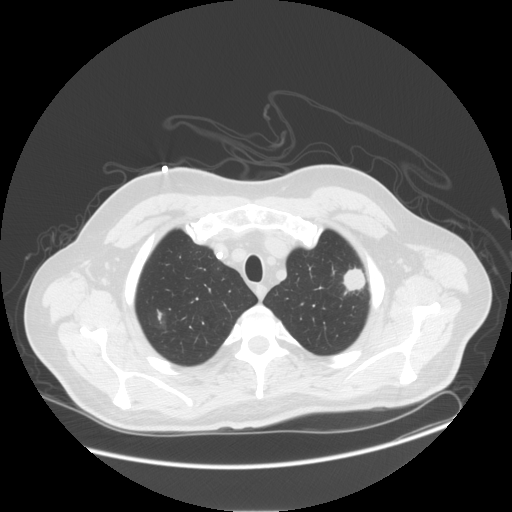
One axial slice (122 of 143, counting up from the lowest) of a chest CT acquired at 120 kVp with the STANDARD kernel; the image is 440 mm wide and the slice is 2.50 mm thick.
Pulmonary nodule at left=341, top=266, right=367, bottom=292 (box = the union of the readers' outlines on this slice), outlined by all four readers; longest diameter on this slice 22.7 mm on average over the four outlines (21.2–23.6 mm). The readers' prevailing ratings and who disagreed, for the whole nodule: most readers (three of four) put texture at 5/5 (solid), others 4/5 (one); margin split among the readers: 4/5 (two), 5/5 (circumscribed) (two); most readers (three of four) put sphericity at 5/5 (round), others 3/5 (ovoid) (one); calcification absent, all four readers agreeing; internal structure soft tissue from all four readers; subtlety 5/5 by three of four readers; the rest gave 3/5 (one); most readers (three of four) put malignancy likelihood at 5/5, others 2/5 (one). Scale key (1–5): texture non-solid→solid, margin indistinct→circumscribed, sphericity linear→round, subtlety extremely subtle→obvious, malignancy likelihood highly unlikely→highly suspicious of cancer. Box edges are in pixels from the top-left corner of the image.